One axial slice (65 of 125, counting up from the lowest) of a chest CT acquired at 120 kVp with the LUNG kernel; the image is 360 mm wide and the slice is 2.50 mm thick.
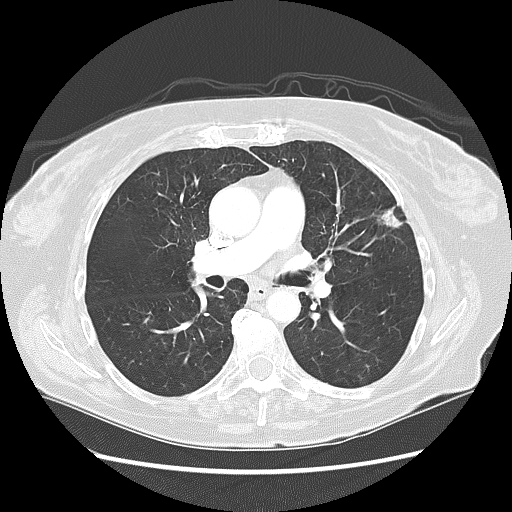
Pulmonary nodule outlined by all four readers; box left=376, top=206, right=403, bottom=228 (the union of the readers' outlines on this slice); longest diameter on this slice 17.9 mm on average over the four outlines (16.2–19.3 mm). Ratings, by the readers' most common answer with dissent counted, for the whole nodule: most readers (three of four) put texture at 5/5 (solid), others 3/5 (part-solid) (one); margin split among the readers: 1/5 (indistinct) (two), 3/5 (two); sphericity 4/5 by two of four readers; the rest gave 2/5 (one), 3/5 (ovoid) (one); calcification absent from all four readers; internal structure soft tissue from all four readers; subtlety 5/5, all four readers agreeing; malignancy likelihood 5/5 by three of four readers; the rest gave 3/5 (one). Scale key (1–5): texture non-solid→solid, margin indistinct→circumscribed, sphericity linear→round, subtlety extremely subtle→obvious, malignancy likelihood highly unlikely→highly suspicious of cancer. Box edges are in pixels from the top-left corner of the image.